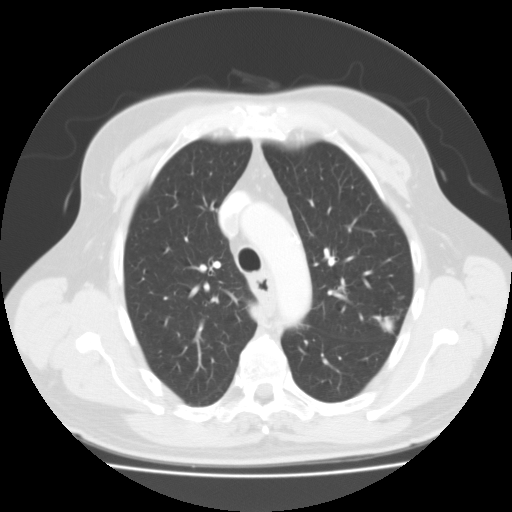
This is axial slice 76 of 103 (slice 1 is the lowest) of a chest CT; the image is 378 mm wide and the slice is 3.00 mm thick. Pulmonary nodule, outlined by three of the four readers. Box on this slice left=379, top=315, right=399, bottom=335, the union of the readers' outlines on this slice; median longest diameter on this slice 14.3 mm (readers' outlines 11.5–16.3 mm). Median ratings and the readers' spread, for the whole nodule: texture 5/5 (solid) from all three readers; margin 4/5 at the median of three readers, spread 2/5 to 5/5 (circumscribed); sphericity 5/5 (round) at the median of three readers, spread 4/5 to 5/5 (round); calcification split among the readers: central calcification (one), solid calcification (one), absent (one); internal structure soft tissue, all three readers agreeing; subtlety 5/5 from all three readers; median malignancy likelihood 1/5 (readers ranged 1–5). Scale key (1–5): texture non-solid→solid, margin indistinct→circumscribed, sphericity linear→round, subtlety extremely subtle→obvious, malignancy likelihood highly unlikely→highly suspicious of cancer. Box edges are in pixels from the top-left corner of the image.
Tube voltage 135 kVp; convolution kernel FC01.